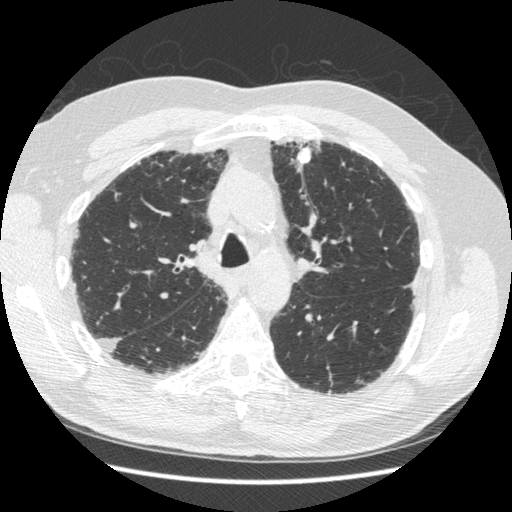
Axial chest CT slice 343 of 497 (counted from the lowest slice); 1.25 mm thick, image width 360 mm. Pulmonary nodule at left=295, top=146, right=312, bottom=165 (box = the union of the readers' outlines on this slice), outlined by all four readers; longest diameter on this slice 13.5 mm on average over the four outlines (12.9–14.0 mm). Ratings, by the readers' most common answer with dissent counted, for the whole nodule: texture 5/5 (solid) from all four readers; most readers (three of four) put margin at 5/5 (circumscribed), others 3/5 (one); sphericity 5/5 (round) by two of four readers; the rest gave 2/5 (one), 4/5 (one); calcification solid calcification from all four readers; internal structure soft tissue from all four readers; subtlety 5/5 from all four readers; malignancy likelihood 1/5 from all four readers. Scale key (1–5): texture non-solid→solid, margin indistinct→circumscribed, sphericity linear→round, subtlety extremely subtle→obvious, malignancy likelihood highly unlikely→highly suspicious of cancer. Box edges are in pixels from the top-left corner of the image.
Tube voltage 120 kVp; convolution kernel STANDARD.